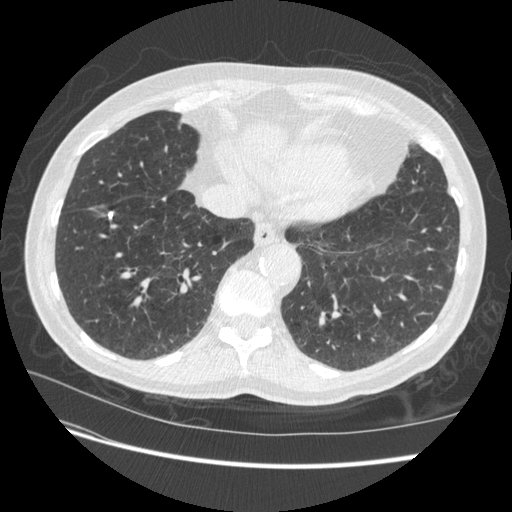
Axial chest CT slice 130 of 509 (counted from the lowest slice); tube voltage 120 kVp, convolution kernel STANDARD; slices 1.25 mm thick, image width 360 mm.
Pulmonary nodule at left=107, top=209, right=115, bottom=219 (box = the union of the readers' outlines on this slice), outlined by three of the four readers; longest diameter on this slice 5.4–7.5 mm across the three outlines. The readers' ratings, as ranges where they differ, for the whole nodule: texture 5/5 (solid) from all three readers; margin from 4/5 to 5/5 (circumscribed) across the three readers; sphericity from 3/5 (ovoid) to 4/5 across the three readers; calcification solid calcification, all three readers agreeing; internal structure soft tissue from all three readers; subtlety rated between 4 and 5 out of 5 by the three readers; malignancy likelihood 1/5, all three readers agreeing. Scale key (1–5): texture non-solid→solid, margin indistinct→circumscribed, sphericity linear→round, subtlety extremely subtle→obvious, malignancy likelihood highly unlikely→highly suspicious of cancer. Box edges are in pixels from the top-left corner of the image.